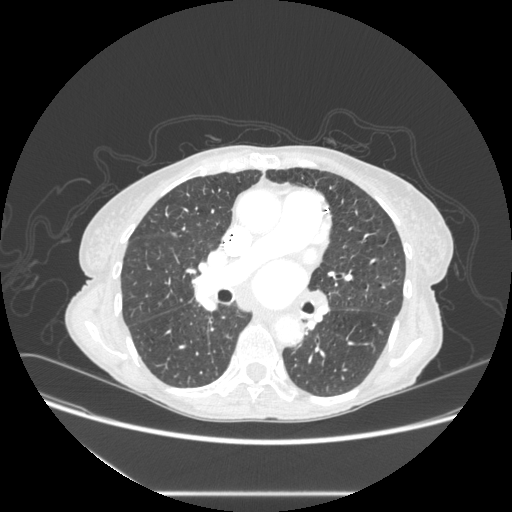
Chest CT, axial plane, 120 kVp, kernel STANDARD. Slice 163/289 from the bottom of the scan; thickness 1.25 mm; image width 391 mm.
None of the four readers outlined a nodule of 3 mm or more on this slice.